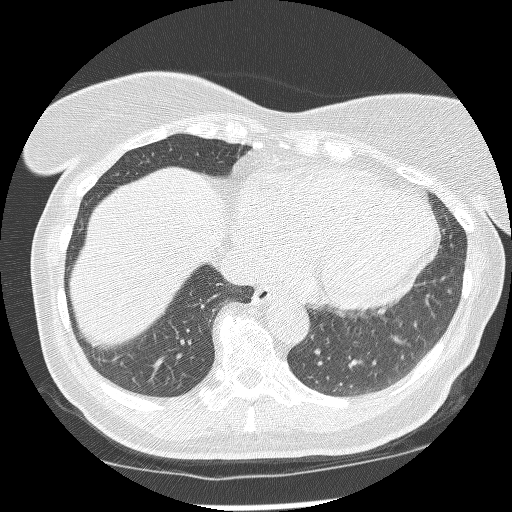
Axial chest CT slice 98 of 255 (counted from the lowest slice); 1.25 mm thick, image width 335 mm. Pulmonary nodule outlined by one of the four readers; box left=446, top=287, right=452, bottom=294 (that reader's outline on this slice); longest diameter on this slice 5.3 mm. Ratings by that reader, for the whole nodule: texture 5/5 (solid); margin 5/5 (circumscribed); sphericity 4/5; calcification absent; internal structure soft tissue; subtlety 4/5; malignancy likelihood 2/5. Scale key (1–5): texture non-solid→solid, margin indistinct→circumscribed, sphericity linear→round, subtlety extremely subtle→obvious, malignancy likelihood highly unlikely→highly suspicious of cancer. Box edges are in pixels from the top-left corner of the image.
Acquired at 120 kVp and reconstructed with the BONE kernel.